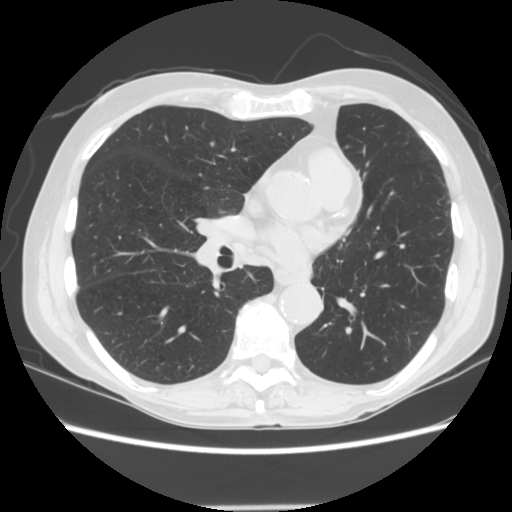
Axial slice 74 of 143 of a chest CT (slice 1 is the lowest), reconstructed with the STANDARD kernel at 120 kVp; 2.50 mm slice thickness and 360 mm image width.
The readers outlined no nodule of 3 mm or more on this slice.